Axial chest CT slice 225 of 503 (counted from the lowest slice); tube voltage 120 kVp, convolution kernel STANDARD; slices 1.25 mm thick, image width 380 mm.
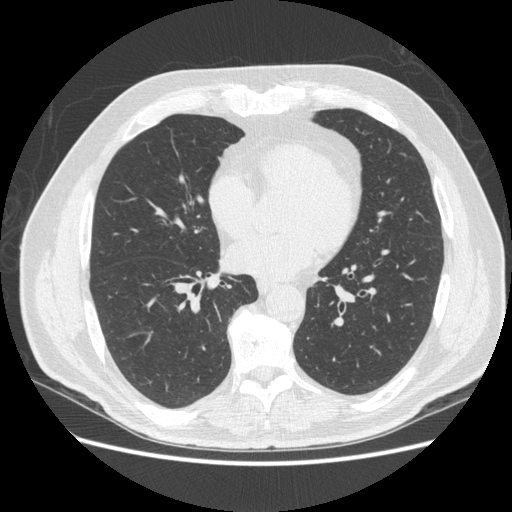
No nodule 3 mm or larger was outlined here by any reader.